Axial chest CT slice 208 of 350 (counted from the lowest slice); tube voltage 120 kVp, convolution kernel C; slices 1.50 mm thick, image width 371 mm.
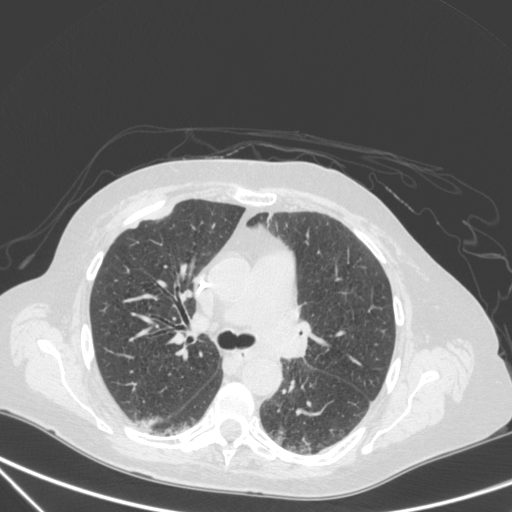
Pulmonary nodule outlined by one of the four readers; box left=153, top=208, right=173, bottom=220 (that reader's outline on this slice); longest diameter on this slice 16.9 mm. That reader's ratings, for the whole nodule: texture 5/5 (solid); margin 4/5; sphericity 2/5; calcification absent; internal structure soft tissue; subtlety 5/5; malignancy likelihood 4/5. Scale key (1–5): texture non-solid→solid, margin indistinct→circumscribed, sphericity linear→round, subtlety extremely subtle→obvious, malignancy likelihood highly unlikely→highly suspicious of cancer. Box edges are in pixels from the top-left corner of the image.